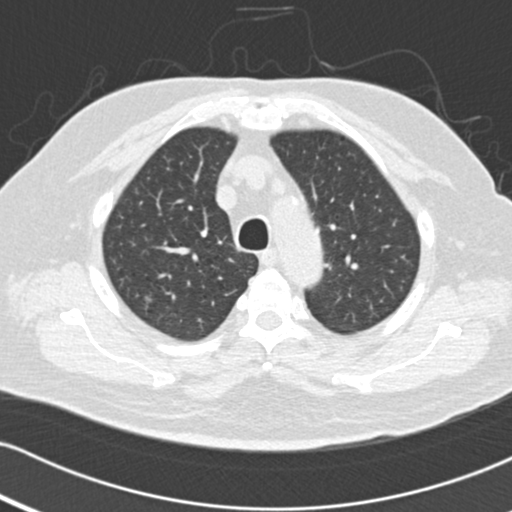
One axial slice (122 of 157, counting up from the lowest) of a chest CT acquired at 120 kVp with the B30f kernel; the image is 320 mm wide and the slice is 2.00 mm thick.
Pulmonary nodule, outlined by two of the four readers. Box on this slice left=303, top=150, right=306, bottom=154, the union of the readers' outlines on this slice; the two outlines give a longest diameter on this slice between 1.4 and 2.8 mm. Ratings across the readers, for the whole nodule: texture from 1/5 (non-solid) to 3/5 (part-solid) across the two readers; margin from 2/5 to 4/5 across the two readers; sphericity from 4/5 to 5/5 (round) across the two readers; calcification absent, both readers agreeing; internal structure soft tissue from both readers; subtlety 3/5 from both readers; malignancy likelihood 3/5 from both readers. Scale key (1–5): texture non-solid→solid, margin indistinct→circumscribed, sphericity linear→round, subtlety extremely subtle→obvious, malignancy likelihood highly unlikely→highly suspicious of cancer. Box edges are in pixels from the top-left corner of the image.